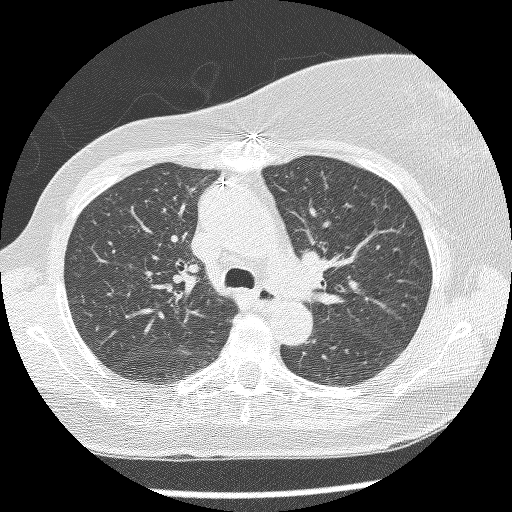
Axial slice 156 of 220 of a chest CT (slice 1 is the lowest), reconstructed with the BONE kernel at 120 kVp; 1.25 mm slice thickness and 306 mm image width.
No nodule of 3 mm or larger was outlined by any of the four readers on this slice.